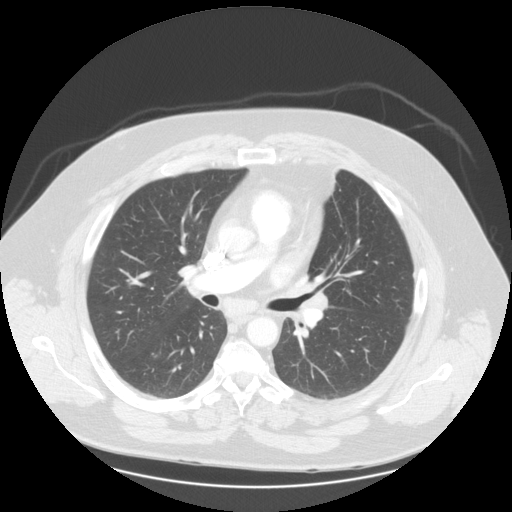
One axial slice (88 of 133, counting up from the lowest) of a chest CT acquired at 120 kVp with the STANDARD kernel; the image is 440 mm wide and the slice is 2.50 mm thick.
Pulmonary nodule, outlined by all four readers, one of them on this slice. Box on this slice left=148, top=352, right=158, bottom=358, the one reader's outline on this slice; longest diameter on this slice 8.6 mm. Ratings across the readers, for the whole nodule: texture from 4/5 to 5/5 (solid) across the four readers; margin from 4/5 to 5/5 (circumscribed) across the four readers; sphericity from 3/5 (ovoid) to 5/5 (round) across the four readers; calcification absent, all four readers agreeing; internal structure soft tissue from all four readers; subtlety 3–5/5 (the readers disagree); malignancy likelihood 2–4/5 (the readers disagree). Scale key (1–5): texture non-solid→solid, margin indistinct→circumscribed, sphericity linear→round, subtlety extremely subtle→obvious, malignancy likelihood highly unlikely→highly suspicious of cancer. Box edges are in pixels from the top-left corner of the image.